Chest CT, axial plane, 120 kVp, kernel B45f. Slice 187/308 from the bottom of the scan; thickness 1.00 mm; image width 360 mm.
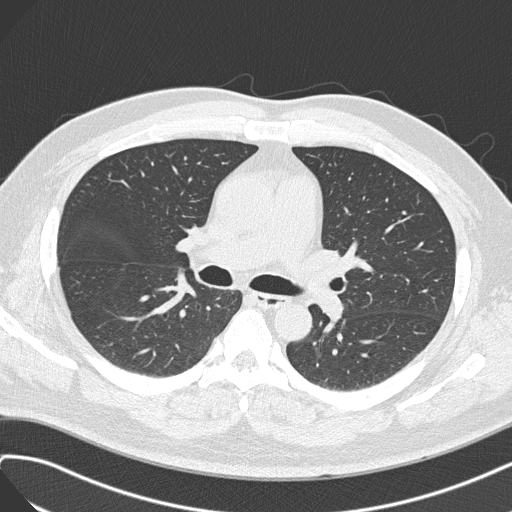
No nodule of 3 mm or larger was outlined by any of the four readers on this slice.